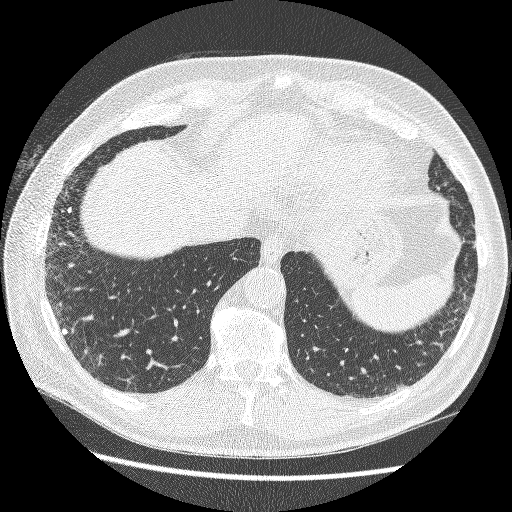
Axial chest CT slice 69 of 264 (counted from the lowest slice); tube voltage 120 kVp, convolution kernel BONE; slices 1.25 mm thick, image width 360 mm.
Three pulmonary nodules are outlined on this slice; from the image's left to its right: (1) Pulmonary nodule at left=62, top=328, right=68, bottom=335 (box = the union of the readers' outlines on this slice), outlined by all four readers; median longest diameter on this slice 4.9 mm (readers' outlines 4.7–5.7 mm). Median ratings and the readers' spread, for the whole nodule: texture 5/5 (solid), all four readers agreeing; margin 5/5 (circumscribed), all four readers agreeing; median sphericity 4.5/5 (readers ranged 4/5 to 5/5 (round)); calcification solid calcification, all four readers agreeing; internal structure soft tissue from all four readers; subtlety 3/5 at the median of four readers, spread 3–5; malignancy likelihood 1/5, all four readers agreeing. (2) Pulmonary nodule at left=67, top=207, right=73, bottom=213 (box = the union of the readers' outlines on this slice), outlined by all four readers; median longest diameter on this slice 4.9 mm (readers' outlines 4.7–5.1 mm). Ratings, median across the readers with their spread, for the whole nodule: texture 5/5 (solid), all four readers agreeing; margin 5/5 (circumscribed) at the median of four readers, spread 4/5 to 5/5 (circumscribed); median sphericity 3/5 (ovoid) (readers ranged 2/5 to 5/5 (round)); calcification: solid calcification (three), absent (one); internal structure soft tissue from all four readers; median subtlety 3/5 (readers ranged 1–5); malignancy likelihood 1/5, all four readers agreeing. (3) Pulmonary nodule outlined by three of the four readers; box left=344, top=348, right=348, bottom=352 (the union of the readers' outlines on this slice); longest diameter on this slice 3.3 mm on average over the three outlines (3.0–3.5 mm). The readers' prevailing ratings and who disagreed, for the whole nodule: texture 5/5 (solid), all three readers agreeing; margin 5/5 (circumscribed) from all three readers; sphericity split among the readers: 2/5 (one), 3/5 (ovoid) (one), 4/5 (one); calcification solid calcification from all three readers; internal structure soft tissue from all three readers; subtlety split among the readers: 1/5 (one), 2/5 (one), 3/5 (one); malignancy likelihood 1/5, all three readers agreeing. Scale key (1–5): texture non-solid→solid, margin indistinct→circumscribed, sphericity linear→round, subtlety extremely subtle→obvious, malignancy likelihood highly unlikely→highly suspicious of cancer. Box edges are in pixels from the top-left corner of the image.